Axial slice 122 of 295 of a chest CT (slice 1 is the lowest), reconstructed with the D kernel at 120 kVp; 2.00 mm slice thickness and 349 mm image width.
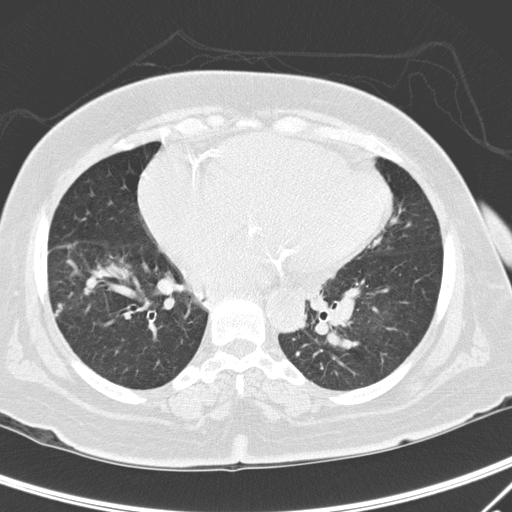
Pulmonary nodule, outlined by three of the four readers, one of them on this slice. Box on this slice left=55, top=314, right=58, bottom=317, the one reader's outline on this slice; longest diameter on this slice 2.9 mm. Ratings, median across the readers with their spread, for the whole nodule: texture 5/5 (solid) at the median of three readers, spread 4/5 to 5/5 (solid); median margin 4/5 (readers ranged 1/5 (indistinct) to 4/5); sphericity 3/5 (ovoid) from all three readers; calcification absent, all three readers agreeing; internal structure soft tissue, all three readers agreeing; subtlety 5/5 at the median of three readers, spread 4–5; median malignancy likelihood 3/5 (readers ranged 1–4). Scale key (1–5): texture non-solid→solid, margin indistinct→circumscribed, sphericity linear→round, subtlety extremely subtle→obvious, malignancy likelihood highly unlikely→highly suspicious of cancer. Box edges are in pixels from the top-left corner of the image.